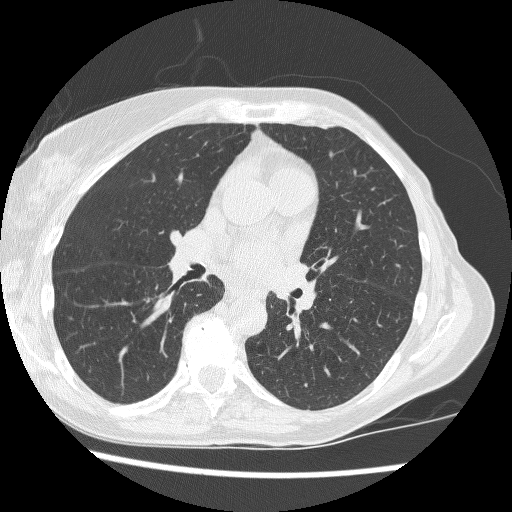
One axial slice (148 of 257, counting up from the lowest) of a chest CT acquired at 120 kVp with the BONE kernel; the image is 321 mm wide and the slice is 1.25 mm thick.
The readers outlined no nodule of 3 mm or more on this slice.